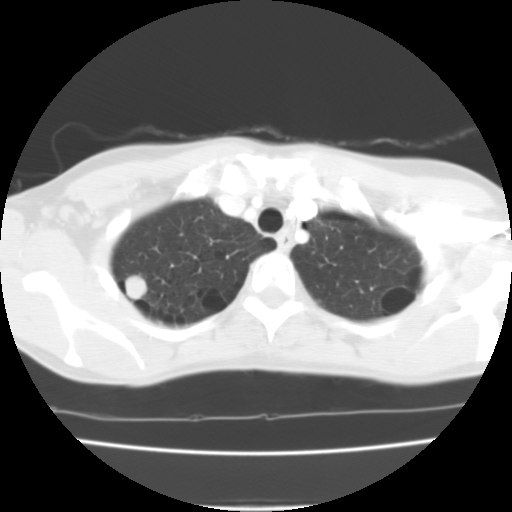
Axial chest CT slice 94 of 112 (counted from the lowest slice); tube voltage 135 kVp, convolution kernel FC01; slices 3.00 mm thick, image width 293 mm.
Pulmonary nodule, outlined by all four readers. Box on this slice left=125, top=274, right=149, bottom=301, the union of the readers' outlines on this slice; median longest diameter on this slice 14.1 mm (readers' outlines 13.6–16.2 mm). Ratings, median across the readers with their spread, for the whole nodule: texture 5/5 (solid), all four readers agreeing; margin 4.5/5 at the median of four readers, spread 4/5 to 5/5 (circumscribed); median sphericity 4.5/5 (readers ranged 4/5 to 5/5 (round)); calcification absent, all four readers agreeing; internal structure soft tissue, all four readers agreeing; subtlety 5/5 from all four readers; median malignancy likelihood 3/5 (readers ranged 3–5). Scale key (1–5): texture non-solid→solid, margin indistinct→circumscribed, sphericity linear→round, subtlety extremely subtle→obvious, malignancy likelihood highly unlikely→highly suspicious of cancer. Box edges are in pixels from the top-left corner of the image.